Axial slice 57 of 162 of a chest CT (slice 1 is the lowest), reconstructed with the BONE kernel at 120 kVp; 1.25 mm slice thickness and 360 mm image width.
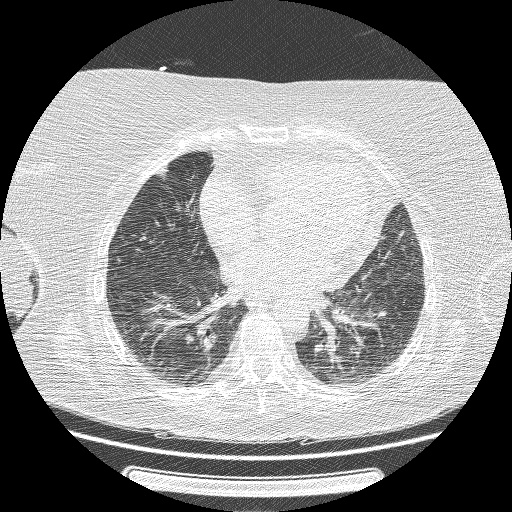
Pulmonary nodule, outlined by all four readers, three of them on this slice. Box on this slice left=156, top=165, right=169, bottom=179, the union of the readers' outlines on this slice; longest diameter on this slice 9.5 mm on average over the three outlines (7.6–11.1 mm). The readers' prevailing ratings and who disagreed, for the whole nodule: texture 5/5 (solid), all four readers agreeing; margin 4/5 from all four readers; sphericity 4/5 by three of four readers; the rest gave 3/5 (ovoid) (one); calcification absent by three of four readers, solid calcification (one); internal structure soft tissue, all four readers agreeing; subtlety split among the readers: 4/5 (two), 5/5 (two); malignancy likelihood 3/5 by three of four readers; the rest gave 1/5 (one). Scale key (1–5): texture non-solid→solid, margin indistinct→circumscribed, sphericity linear→round, subtlety extremely subtle→obvious, malignancy likelihood highly unlikely→highly suspicious of cancer. Box edges are in pixels from the top-left corner of the image.